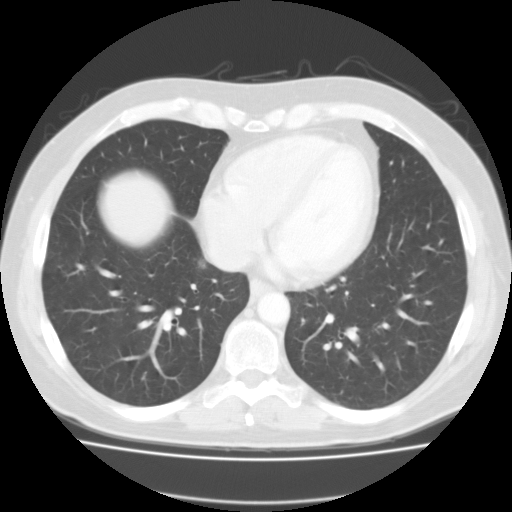
Axial slice 57 of 127 of a chest CT (slice 1 is the lowest), reconstructed with the FC01 kernel at 135 kVp; 3.00 mm slice thickness and 384 mm image width.
Pulmonary nodule at left=194, top=259, right=208, bottom=270 (box = the union of the readers' outlines on this slice), outlined by three of the four readers; longest diameter on this slice 4.4–11.9 mm across the three outlines. Ratings across the readers, for the whole nodule: texture from 4/5 to 5/5 (solid) across the three readers; margin from 1/5 (indistinct) to 3/5 across the three readers; sphericity 4/5 from all three readers; calcification absent, all three readers agreeing; internal structure soft tissue, all three readers agreeing; subtlety rated between 3 and 4 out of 5 by the three readers; malignancy likelihood 3–4/5 (the readers disagree). Scale key (1–5): texture non-solid→solid, margin indistinct→circumscribed, sphericity linear→round, subtlety extremely subtle→obvious, malignancy likelihood highly unlikely→highly suspicious of cancer. Box edges are in pixels from the top-left corner of the image.